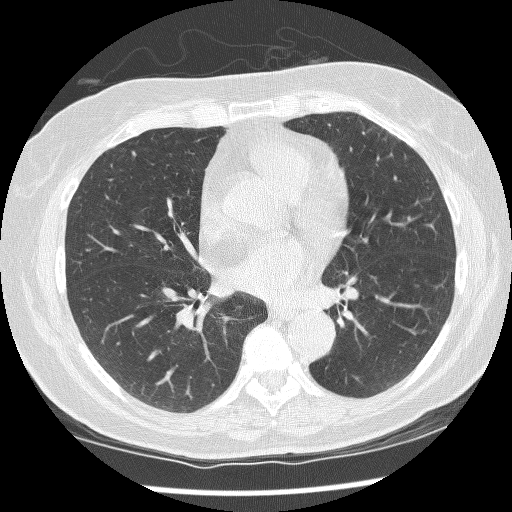
Axial chest CT slice 110 of 225 (counted from the lowest slice); 1.25 mm thick, image width 326 mm. Pulmonary nodule, outlined by two of the four readers. Box on this slice left=131, top=150, right=137, bottom=157, the union of the readers' outlines on this slice; median longest diameter on this slice 5.0 mm (readers' outlines 4.6–5.5 mm). Median ratings and the readers' spread, for the whole nodule: texture 5/5 (solid) from both readers; median margin 4/5 (readers ranged 3/5 to 5/5 (circumscribed)); sphericity 3/5 (ovoid) at the median of two readers, spread 2/5 to 4/5; calcification absent, both readers agreeing; internal structure soft tissue, both readers agreeing; subtlety 4/5, both readers agreeing; malignancy likelihood 2.5/5 at the median of two readers, spread 2–3. Scale key (1–5): texture non-solid→solid, margin indistinct→circumscribed, sphericity linear→round, subtlety extremely subtle→obvious, malignancy likelihood highly unlikely→highly suspicious of cancer. Box edges are in pixels from the top-left corner of the image.
Tube voltage 120 kVp; convolution kernel BONE.